Axial chest CT slice 219 of 513 (counted from the lowest slice); tube voltage 120 kVp, convolution kernel STANDARD; slices 1.25 mm thick, image width 360 mm.
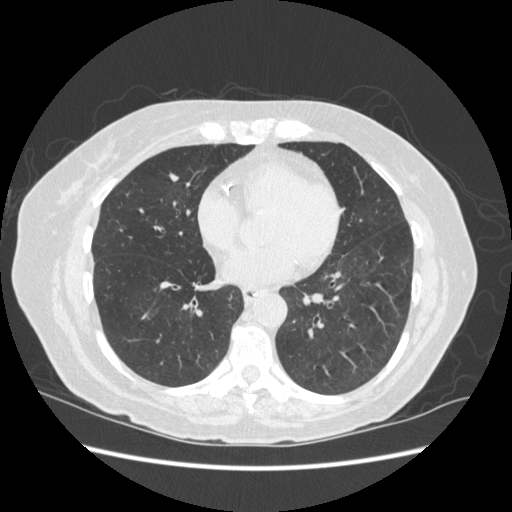
Pulmonary nodule, outlined by three of the four readers. Box on this slice left=168, top=172, right=180, bottom=183, the union of the readers' outlines on this slice; longest diameter on this slice 7.6–8.9 mm across the three outlines. The readers' ratings, as ranges where they differ, for the whole nodule: texture from 4/5 to 5/5 (solid) across the three readers; margin from 3/5 to 5/5 (circumscribed) across the three readers; sphericity 3/5 (ovoid) from all three readers; calcification absent, all three readers agreeing; internal structure soft tissue, all three readers agreeing; subtlety 4/5, all three readers agreeing; malignancy likelihood rated between 1 and 4 out of 5 by the three readers. Scale key (1–5): texture non-solid→solid, margin indistinct→circumscribed, sphericity linear→round, subtlety extremely subtle→obvious, malignancy likelihood highly unlikely→highly suspicious of cancer. Box edges are in pixels from the top-left corner of the image.